Axial chest CT slice 165 of 238 (counted from the lowest slice); tube voltage 120 kVp, convolution kernel STANDARD; slices 1.25 mm thick, image width 373 mm.
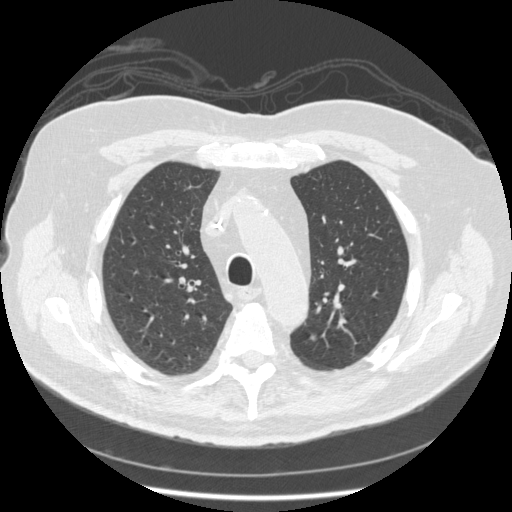
Pulmonary nodule outlined by all four readers; box left=308, top=333, right=319, bottom=341 (the union of the readers' outlines on this slice); median longest diameter on this slice 5.3 mm (readers' outlines 4.1–8.3 mm). Ratings, median across the readers with their spread, for the whole nodule: median texture 5/5 (solid) (readers ranged 4/5 to 5/5 (solid)); margin 5/5 (circumscribed) from all four readers; median sphericity 5/5 (round) (readers ranged 4/5 to 5/5 (round)); calcification absent, all four readers agreeing; internal structure soft tissue from all four readers; median subtlety 3/5 (readers ranged 3–5); malignancy likelihood 2.5/5 at the median of four readers, spread 2–3. Scale key (1–5): texture non-solid→solid, margin indistinct→circumscribed, sphericity linear→round, subtlety extremely subtle→obvious, malignancy likelihood highly unlikely→highly suspicious of cancer. Box edges are in pixels from the top-left corner of the image.